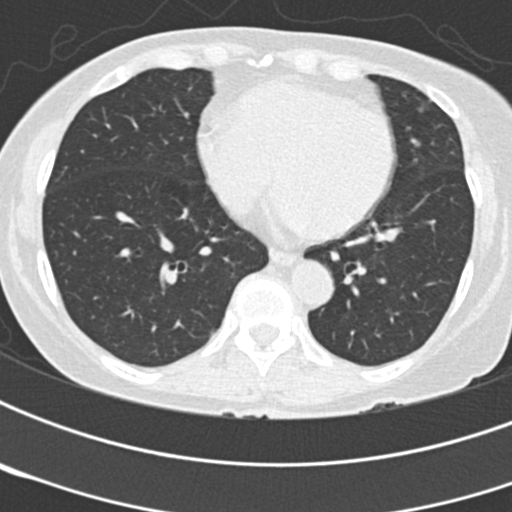
Axial chest CT slice 71 of 171 (counted from the lowest slice); 2.00 mm thick, image width 280 mm. The readers outlined no nodule of 3 mm or more on this slice.
Scan settings: 120 kVp, B30f reconstruction kernel.